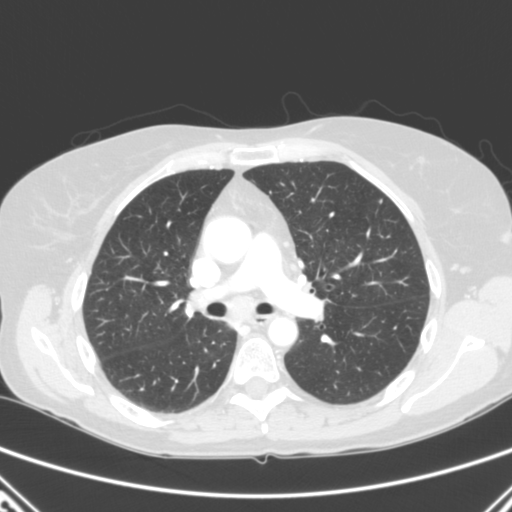
Slice 169/280 of a chest CT, counting up from the lowest; image width 346 mm, slice thickness 2.00 mm. Pulmonary nodule outlined by one of the four readers; box left=378, top=199, right=383, bottom=203 (that reader's outline on this slice); longest diameter on this slice 3.6 mm. Ratings by that reader, for the whole nodule: texture 5/5 (solid); margin 5/5 (circumscribed); sphericity 4/5; calcification absent; internal structure soft tissue; subtlety 4/5; malignancy likelihood 3/5. Scale key (1–5): texture non-solid→solid, margin indistinct→circumscribed, sphericity linear→round, subtlety extremely subtle→obvious, malignancy likelihood highly unlikely→highly suspicious of cancer. Box edges are in pixels from the top-left corner of the image.
Scan settings: 120 kVp, B reconstruction kernel.